Chest CT, axial plane, 120 kVp, kernel LUNG. Slice 76/133 from the bottom of the scan; thickness 2.50 mm; image width 360 mm.
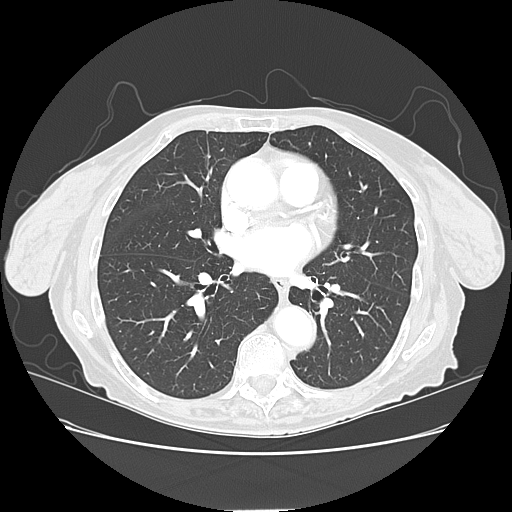
No nodule 3 mm or larger was outlined here by any reader.